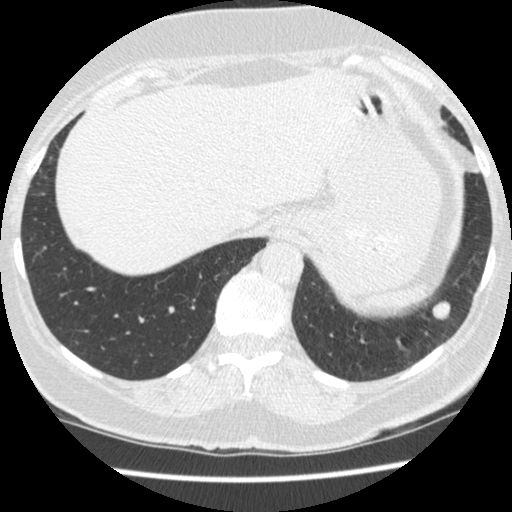
Axial chest CT slice 98 of 481 (counted from the lowest slice); tube voltage 120 kVp, convolution kernel STANDARD; slices 1.25 mm thick, image width 310 mm.
Pulmonary nodule at left=431, top=300, right=451, bottom=321 (box = the union of the readers' outlines on this slice), outlined by all four readers; the four outlines give a longest diameter on this slice between 12.3 and 14.1 mm. The readers' ratings, as ranges where they differ, for the whole nodule: texture 5/5 (solid) from all four readers; margin from 4/5 to 5/5 (circumscribed) across the four readers; sphericity from 4/5 to 5/5 (round) across the four readers; calcification absent, all four readers agreeing; internal structure soft tissue from all four readers; subtlety from 4/5 to 5/5 across the four readers; malignancy likelihood 2–5/5 (the readers disagree). Scale key (1–5): texture non-solid→solid, margin indistinct→circumscribed, sphericity linear→round, subtlety extremely subtle→obvious, malignancy likelihood highly unlikely→highly suspicious of cancer. Box edges are in pixels from the top-left corner of the image.